Axial chest CT slice 162 of 461 (counted from the lowest slice); tube voltage 120 kVp, convolution kernel STANDARD; slices 1.25 mm thick, image width 330 mm.
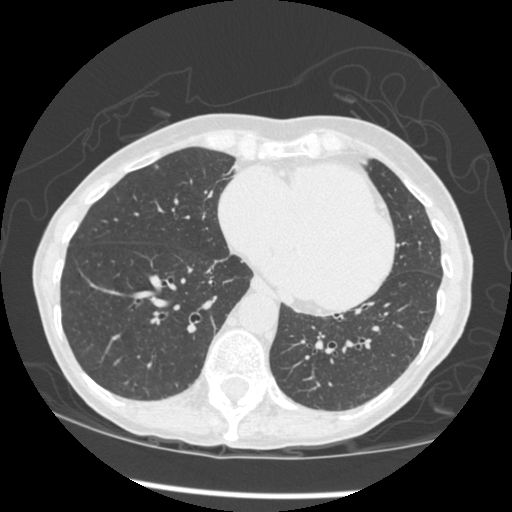
Pulmonary nodule at left=153, top=164, right=159, bottom=169 (box = the union of the readers' outlines on this slice), outlined by all four readers, three of them on this slice; longest diameter on this slice 3.5 mm on average over the three outlines (2.7–4.6 mm). The readers' prevailing ratings and who disagreed, for the whole nodule: texture 5/5 (solid) from all four readers; margin 5/5 (circumscribed), all four readers agreeing; most readers (three of four) put sphericity at 5/5 (round), others 4/5 (one); calcification absent, all four readers agreeing; internal structure soft tissue from all four readers; subtlety 4/5 by three of four readers; the rest gave 3/5 (one); malignancy likelihood 2/5 by two of four readers; the rest gave 1/5 (one), 3/5 (one). Scale key (1–5): texture non-solid→solid, margin indistinct→circumscribed, sphericity linear→round, subtlety extremely subtle→obvious, malignancy likelihood highly unlikely→highly suspicious of cancer. Box edges are in pixels from the top-left corner of the image.